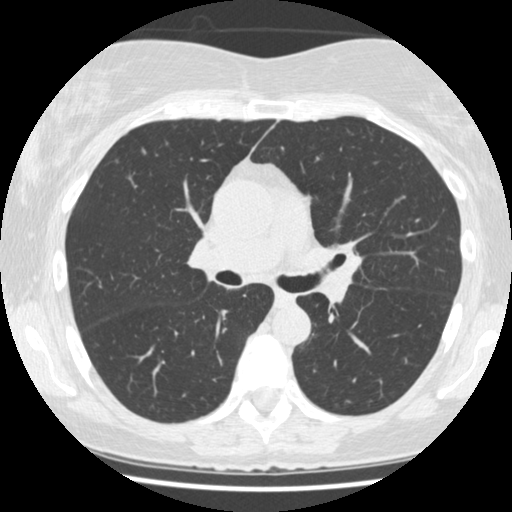
One axial slice (276 of 477, counting up from the lowest) of a chest CT acquired at 120 kVp with the STANDARD kernel; the image is 320 mm wide and the slice is 1.25 mm thick.
Pulmonary nodule outlined by two of the four readers; box left=142, top=148, right=146, bottom=154 (the union of the readers' outlines on this slice); median longest diameter on this slice 3.9 mm (readers' outlines 3.4–4.5 mm). Median ratings and the readers' spread, for the whole nodule: texture 5/5 (solid), both readers agreeing; margin 3.5/5 at the median of two readers, spread 3/5 to 4/5; median sphericity 4.5/5 (readers ranged 4/5 to 5/5 (round)); calcification absent, both readers agreeing; internal structure soft tissue, both readers agreeing; median subtlety 1.5/5 (readers ranged 1–2); median malignancy likelihood 1.5/5 (readers ranged 1–2). Scale key (1–5): texture non-solid→solid, margin indistinct→circumscribed, sphericity linear→round, subtlety extremely subtle→obvious, malignancy likelihood highly unlikely→highly suspicious of cancer. Box edges are in pixels from the top-left corner of the image.